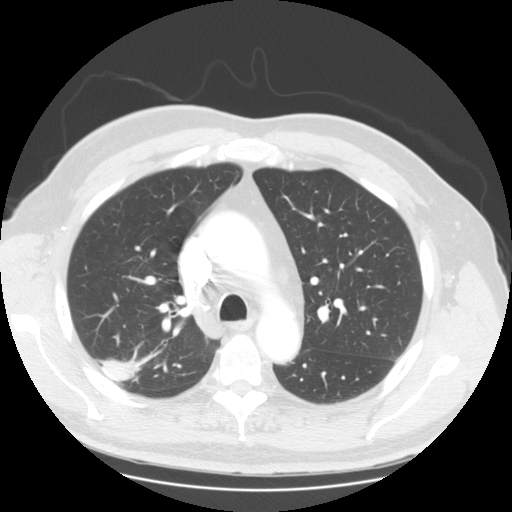
Axial chest CT slice 105 of 145 (counted from the lowest slice); tube voltage 120 kVp, convolution kernel STANDARD; slices 2.50 mm thick, image width 400 mm.
Pulmonary nodule, outlined by three of the four readers. Box on this slice left=102, top=359, right=140, bottom=382, the union of the readers' outlines on this slice; the three outlines give a longest diameter on this slice between 25.2 and 29.9 mm. The readers' ratings, as ranges where they differ, for the whole nodule: texture from 4/5 to 5/5 (solid) across the three readers; margin from 2/5 to 4/5 across the three readers; sphericity from 2/5 to 5/5 (round) across the three readers; calcification absent from all three readers; internal structure soft tissue, all three readers agreeing; subtlety 5/5 from all three readers; malignancy likelihood 3–5/5 (the readers disagree). Scale key (1–5): texture non-solid→solid, margin indistinct→circumscribed, sphericity linear→round, subtlety extremely subtle→obvious, malignancy likelihood highly unlikely→highly suspicious of cancer. Box edges are in pixels from the top-left corner of the image.